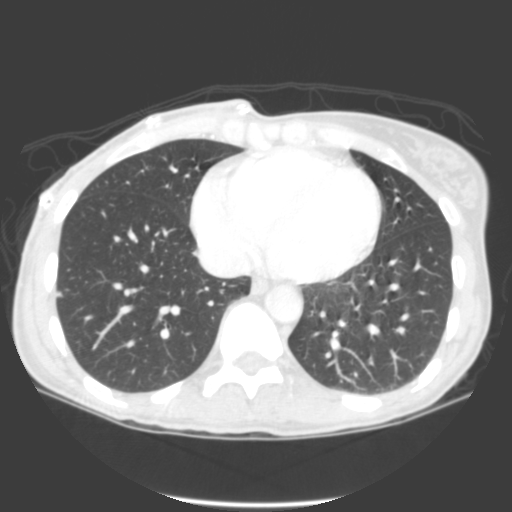
Axial slice 93 of 325 of a chest CT (slice 1 is the lowest), reconstructed with the B kernel at 120 kVp; 2.00 mm slice thickness and 313 mm image width.
Pulmonary nodule, outlined by all four readers. Box on this slice left=55, top=291, right=63, bottom=297, the union of the readers' outlines on this slice; median longest diameter on this slice 4.6 mm (readers' outlines 3.5–4.9 mm). Median ratings and the readers' spread, for the whole nodule: texture 5/5 (solid) at the median of four readers, spread 4/5 to 5/5 (solid); median margin 4/5 (readers ranged 3/5 to 5/5 (circumscribed)); sphericity 4/5 at the median of four readers, spread 3/5 (ovoid) to 4/5; calcification absent, all four readers agreeing; internal structure soft tissue from all four readers; subtlety 5/5 at the median of four readers, spread 4–5; malignancy likelihood 2.5/5 at the median of four readers, spread 2–4. Scale key (1–5): texture non-solid→solid, margin indistinct→circumscribed, sphericity linear→round, subtlety extremely subtle→obvious, malignancy likelihood highly unlikely→highly suspicious of cancer. Box edges are in pixels from the top-left corner of the image.